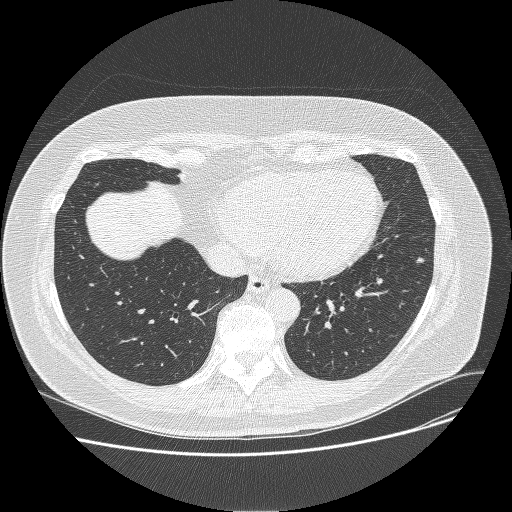
Axial chest CT slice 103 of 270 (counted from the lowest slice); 1.25 mm thick, image width 360 mm. Pulmonary nodule at left=415, top=256, right=426, bottom=264 (box = the union of the readers' outlines on this slice), outlined by all four readers; longest diameter on this slice 6.8 mm on average over the four outlines (5.1–8.0 mm). The readers' prevailing ratings and who disagreed, for the whole nodule: texture 5/5 (solid), all four readers agreeing; most readers (three of four) put margin at 4/5, others 3/5 (one); sphericity split among the readers: 3/5 (ovoid) (two), 4/5 (two); calcification absent, all four readers agreeing; internal structure soft tissue from all four readers; subtlety 3/5 by two of four readers; the rest gave 4/5 (one), 5/5 (one); malignancy likelihood 3/5, all four readers agreeing. Scale key (1–5): texture non-solid→solid, margin indistinct→circumscribed, sphericity linear→round, subtlety extremely subtle→obvious, malignancy likelihood highly unlikely→highly suspicious of cancer. Box edges are in pixels from the top-left corner of the image.
Scan settings: 120 kVp, BONE reconstruction kernel.